Axial chest CT slice 138 of 272 (counted from the lowest slice); tube voltage 120 kVp, convolution kernel STANDARD; slices 1.25 mm thick, image width 380 mm.
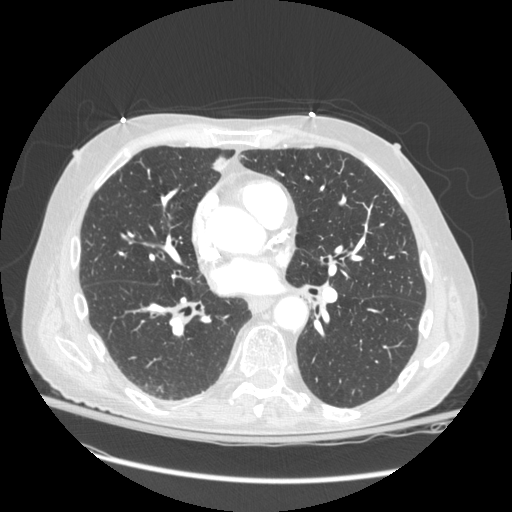
No nodule 3 mm or larger was outlined here by any reader.